Chest CT, axial plane, 120 kVp, kernel STANDARD. Slice 83/245 from the bottom of the scan; thickness 1.25 mm; image width 423 mm.
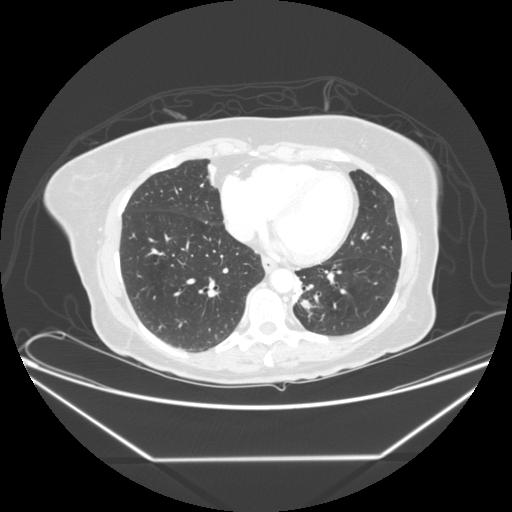
Pulmonary nodule outlined by all four readers; box left=300, top=299, right=311, bottom=311 (the union of the readers' outlines on this slice); median longest diameter on this slice 10.8 mm (readers' outlines 10.1–11.1 mm). Ratings, median across the readers with their spread, for the whole nodule: texture 5/5 (solid) from all four readers; margin 4/5 at the median of four readers, spread 4/5 to 5/5 (circumscribed); median sphericity 4/5 (readers ranged 3/5 (ovoid) to 5/5 (round)); calcification absent from all four readers; internal structure soft tissue, all four readers agreeing; subtlety 3.5/5 at the median of four readers, spread 2–5; malignancy likelihood 3/5 at the median of four readers, spread 3–4. Scale key (1–5): texture non-solid→solid, margin indistinct→circumscribed, sphericity linear→round, subtlety extremely subtle→obvious, malignancy likelihood highly unlikely→highly suspicious of cancer. Box edges are in pixels from the top-left corner of the image.